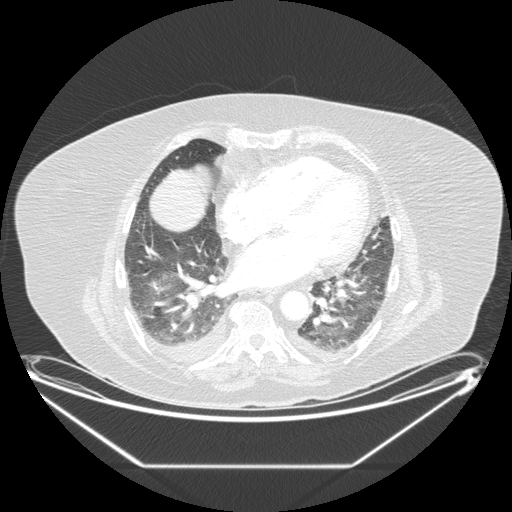
One axial slice (76 of 206, counting up from the lowest) of a chest CT acquired at 120 kVp with the STANDARD kernel; the image is 460 mm wide and the slice is 1.25 mm thick.
Pulmonary nodule, outlined by all four readers, one of them on this slice. Box on this slice left=149, top=280, right=173, bottom=295, the one reader's outline on this slice; longest diameter on this slice 21.6 mm. Median ratings and the readers' spread, for the whole nodule: texture 5/5 (solid) at the median of four readers, spread 4/5 to 5/5 (solid); margin 4/5 from all four readers; sphericity 3/5 (ovoid) at the median of four readers, spread 3/5 (ovoid) to 5/5 (round); calcification absent from all four readers; internal structure soft tissue, all four readers agreeing; median subtlety 5/5 (readers ranged 4–5); median malignancy likelihood 4.5/5 (readers ranged 3–5). Scale key (1–5): texture non-solid→solid, margin indistinct→circumscribed, sphericity linear→round, subtlety extremely subtle→obvious, malignancy likelihood highly unlikely→highly suspicious of cancer. Box edges are in pixels from the top-left corner of the image.